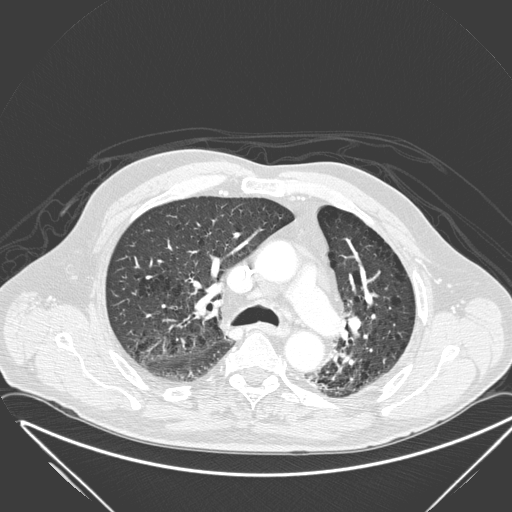
Axial slice 153 of 280 of a chest CT (slice 1 is the lowest), reconstructed with the D kernel at 120 kVp; 1.00 mm slice thickness and 425 mm image width.
None of the four readers outlined a nodule of 3 mm or more on this slice.